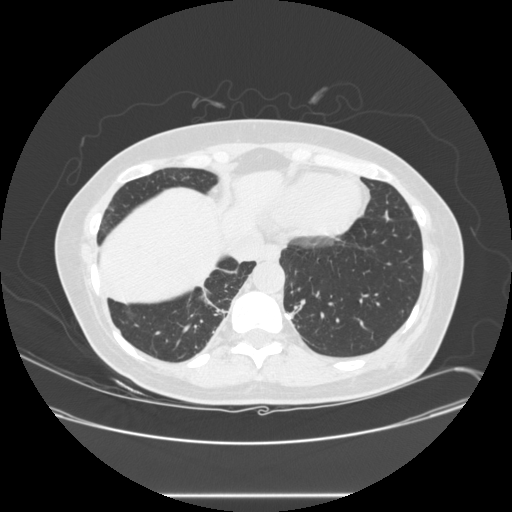
Axial chest CT slice 89 of 257 (counted from the lowest slice); 1.25 mm thick, image width 400 mm. Pulmonary nodule at left=203, top=291, right=212, bottom=305 (box = the one reader's outline on this slice), outlined by three of the four readers, one of them on this slice; longest diameter on this slice 12.6 mm. Median ratings and the readers' spread, for the whole nodule: texture 5/5 (solid) from all three readers; margin 5/5 (circumscribed), all three readers agreeing; sphericity 4/5 from all three readers; calcification absent, all three readers agreeing; internal structure soft tissue, all three readers agreeing; subtlety 5/5 from all three readers; malignancy likelihood 4/5 at the median of three readers, spread 2–5. Scale key (1–5): texture non-solid→solid, margin indistinct→circumscribed, sphericity linear→round, subtlety extremely subtle→obvious, malignancy likelihood highly unlikely→highly suspicious of cancer. Box edges are in pixels from the top-left corner of the image.
Acquired at 120 kVp and reconstructed with the STANDARD kernel.